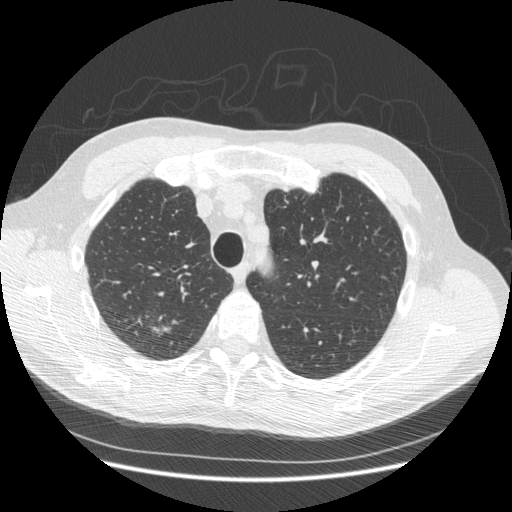
Chest CT, axial plane, 120 kVp, kernel STANDARD. Slice 375/493 from the bottom of the scan; thickness 1.25 mm; image width 380 mm.
Pulmonary nodule at left=152, top=327, right=172, bottom=336 (box = the one reader's outline on this slice), outlined by three of the four readers, one of them on this slice; longest diameter on this slice 15.7 mm. The readers' prevailing ratings and who disagreed, for the whole nodule: most readers (two of three) put texture at 4/5, others 5/5 (solid) (one); margin 3/5 from all three readers; sphericity 2/5 by two of three readers; the rest gave 4/5 (one); calcification absent from all three readers; internal structure soft tissue from all three readers; subtlety split among the readers: 2/5 (one), 3/5 (one), 5/5 (one); malignancy likelihood 4/5 by two of three readers; the rest gave 2/5 (one). Scale key (1–5): texture non-solid→solid, margin indistinct→circumscribed, sphericity linear→round, subtlety extremely subtle→obvious, malignancy likelihood highly unlikely→highly suspicious of cancer. Box edges are in pixels from the top-left corner of the image.